Axial slice 140 of 191 of a chest CT (slice 1 is the lowest), reconstructed with the B30f kernel at 120 kVp; 2.00 mm slice thickness and 350 mm image width.
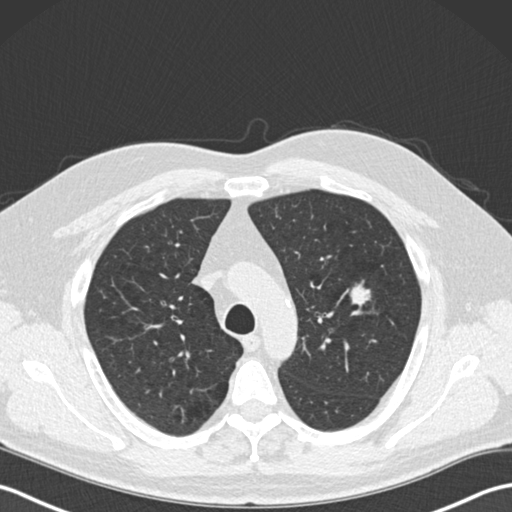
Pulmonary nodule, outlined by all four readers. Box on this slice left=348, top=280, right=371, bottom=307, the union of the readers' outlines on this slice; longest diameter on this slice 17.0 mm on average over the four outlines (15.5–19.6 mm). The readers' prevailing ratings and who disagreed, for the whole nodule: texture 5/5 (solid), all four readers agreeing; margin 5/5 (circumscribed) by two of four readers; the rest gave 3/5 (one), 4/5 (one); sphericity split among the readers: 3/5 (ovoid) (two), 4/5 (two); calcification absent, all four readers agreeing; internal structure soft tissue from all four readers; subtlety 5/5 from all four readers; most readers (three of four) put malignancy likelihood at 5/5, others 4/5 (one). Scale key (1–5): texture non-solid→solid, margin indistinct→circumscribed, sphericity linear→round, subtlety extremely subtle→obvious, malignancy likelihood highly unlikely→highly suspicious of cancer. Box edges are in pixels from the top-left corner of the image.